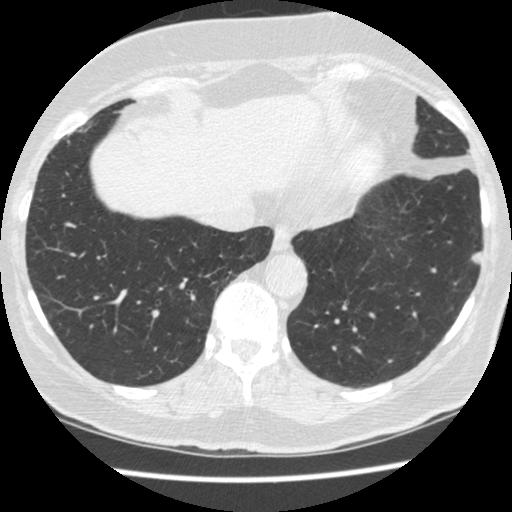
This is axial slice 132 of 481 (slice 1 is the lowest) of a chest CT; the image is 310 mm wide and the slice is 1.25 mm thick. Pulmonary nodule at left=470, top=251, right=484, bottom=265 (box = the union of the readers' outlines on this slice), outlined by all four readers; median longest diameter on this slice 8.5 mm (readers' outlines 8.2–8.7 mm). Ratings, median across the readers with their spread, for the whole nodule: texture 4.5/5 at the median of four readers, spread 4/5 to 5/5 (solid); median margin 4/5 (readers ranged 1/5 (indistinct) to 5/5 (circumscribed)); sphericity 4.5/5 at the median of four readers, spread 3/5 (ovoid) to 5/5 (round); calcification absent from all four readers; internal structure soft tissue from all four readers; subtlety 4/5 from all four readers; malignancy likelihood 3/5 at the median of four readers, spread 2–3. Scale key (1–5): texture non-solid→solid, margin indistinct→circumscribed, sphericity linear→round, subtlety extremely subtle→obvious, malignancy likelihood highly unlikely→highly suspicious of cancer. Box edges are in pixels from the top-left corner of the image.
Tube voltage 120 kVp; convolution kernel STANDARD.